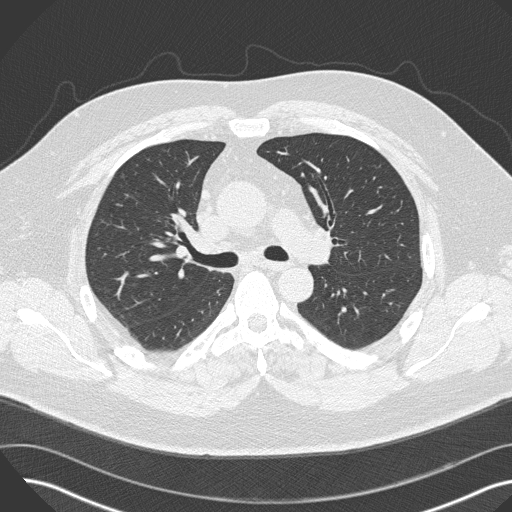
One axial slice (220 of 341, counting up from the lowest) of a chest CT acquired at 120 kVp with the B45f kernel; the image is 380 mm wide and the slice is 1.00 mm thick.
This slice carries no reader outline of a nodule 3 mm or larger.